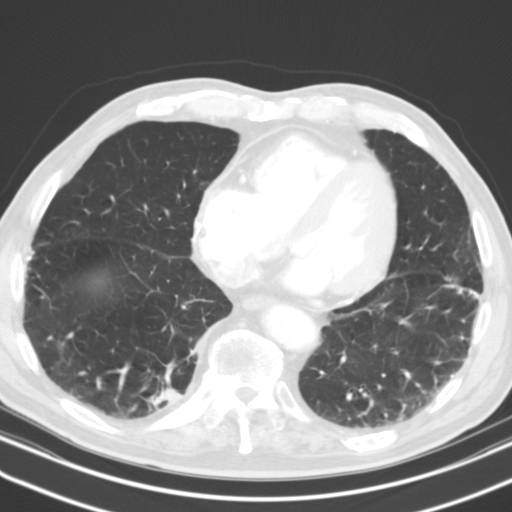
This is axial slice 52 of 127 (slice 1 is the lowest) of a chest CT; the image is 342 mm wide and the slice is 3.00 mm thick. Pulmonary nodule outlined by two of the four readers; box left=152, top=388, right=183, bottom=405 (the union of the readers' outlines on this slice); longest diameter on this slice 20.7 mm on average over the two outlines (20.7 mm). Ratings, by the readers' most common answer with dissent counted, for the whole nodule: texture 5/5 (solid) from both readers; margin 4/5, both readers agreeing; sphericity split among the readers: 2/5 (one), 3/5 (ovoid) (one); calcification absent from both readers; internal structure soft tissue, both readers agreeing; subtlety 5/5, both readers agreeing; malignancy likelihood split among the readers: 2/5 (one), 3/5 (one). Scale key (1–5): texture non-solid→solid, margin indistinct→circumscribed, sphericity linear→round, subtlety extremely subtle→obvious, malignancy likelihood highly unlikely→highly suspicious of cancer. Box edges are in pixels from the top-left corner of the image.
Acquired at 130 kVp and reconstructed with the B31s kernel.